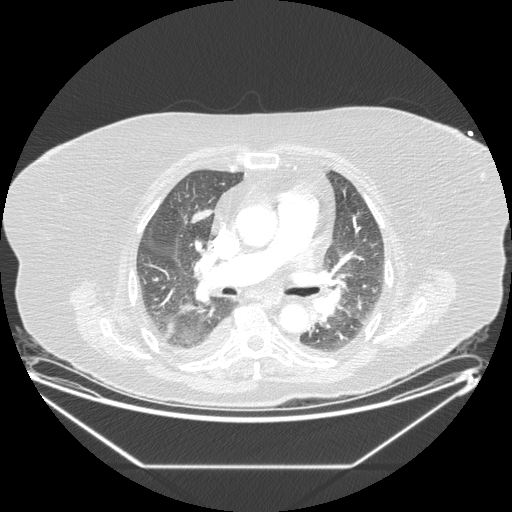
One axial slice (111 of 206, counting up from the lowest) of a chest CT acquired at 120 kVp with the STANDARD kernel; the image is 460 mm wide and the slice is 1.25 mm thick.
Pulmonary nodule at left=190, top=210, right=213, bottom=223 (box = the union of the readers' outlines on this slice), outlined by three of the four readers; the three outlines give a longest diameter on this slice between 20.5 and 22.5 mm. Ratings across the readers, for the whole nodule: texture from 1/5 (non-solid) to 5/5 (solid) across the three readers; margin 4/5 from all three readers; sphericity from 2/5 to 3/5 (ovoid) across the three readers; calcification absent, all three readers agreeing; internal structure soft tissue from all three readers; subtlety from 4/5 to 5/5 across the three readers; malignancy likelihood 3–5/5 (the readers disagree). Scale key (1–5): texture non-solid→solid, margin indistinct→circumscribed, sphericity linear→round, subtlety extremely subtle→obvious, malignancy likelihood highly unlikely→highly suspicious of cancer. Box edges are in pixels from the top-left corner of the image.